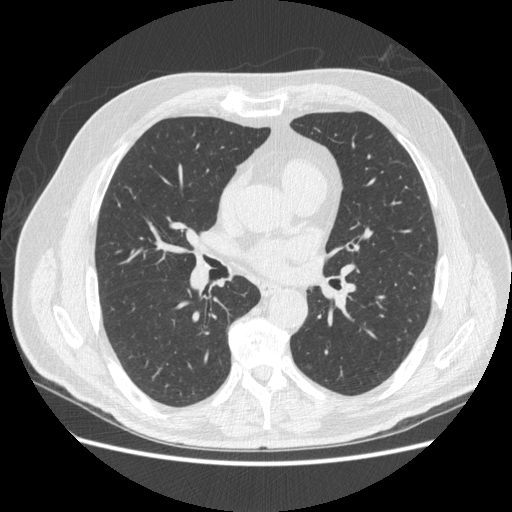
One axial slice (258 of 503, counting up from the lowest) of a chest CT acquired at 120 kVp with the STANDARD kernel; the image is 380 mm wide and the slice is 1.25 mm thick.
Pulmonary nodule, outlined by three of the four readers, two of them on this slice. Box on this slice left=122, top=296, right=128, bottom=305, the union of the readers' outlines on this slice; longest diameter on this slice 4.5 mm on average over the two outlines (1.7–7.3 mm). The readers' prevailing ratings and who disagreed, for the whole nodule: texture 1/5 (non-solid) by two of three readers; the rest gave 4/5 (one); most readers (two of three) put margin at 2/5, others 4/5 (one); most readers (two of three) put sphericity at 4/5, others 3/5 (ovoid) (one); calcification absent from all three readers; internal structure soft tissue, all three readers agreeing; subtlety split among the readers: 1/5 (one), 2/5 (one), 4/5 (one); malignancy likelihood 3/5 by two of three readers; the rest gave 4/5 (one). Scale key (1–5): texture non-solid→solid, margin indistinct→circumscribed, sphericity linear→round, subtlety extremely subtle→obvious, malignancy likelihood highly unlikely→highly suspicious of cancer. Box edges are in pixels from the top-left corner of the image.